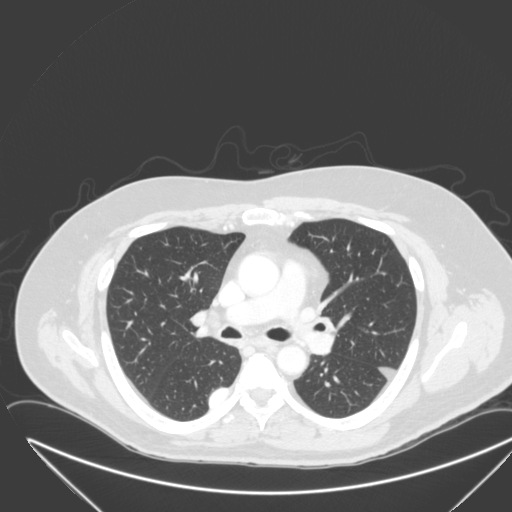
Axial chest CT slice 193 of 315 (counted from the lowest slice); 2.00 mm thick, image width 425 mm. Pulmonary nodule outlined by one of the four readers; box left=209, top=388, right=226, bottom=407 (that reader's outline on this slice); longest diameter on this slice 20.0 mm. Ratings by that reader, for the whole nodule: texture 5/5 (solid); margin 4/5; sphericity 2/5; calcification absent; internal structure soft tissue; subtlety 5/5; malignancy likelihood 4/5. Scale key (1–5): texture non-solid→solid, margin indistinct→circumscribed, sphericity linear→round, subtlety extremely subtle→obvious, malignancy likelihood highly unlikely→highly suspicious of cancer. Box edges are in pixels from the top-left corner of the image.
Tube voltage 120 kVp; convolution kernel B.